One axial slice (180 of 242, counting up from the lowest) of a chest CT acquired at 120 kVp with the LUNG kernel; the image is 360 mm wide and the slice is 1.25 mm thick.
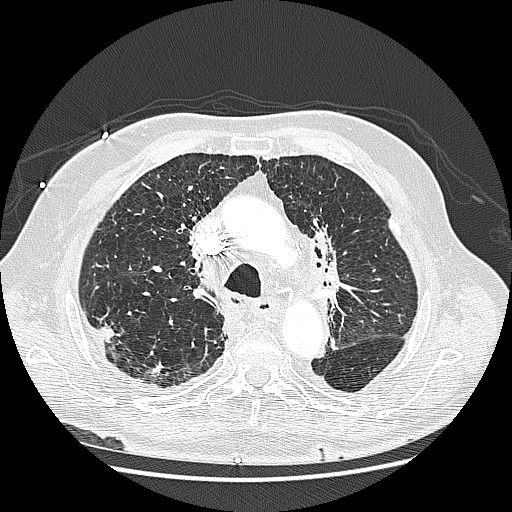
Pulmonary nodule outlined by three of the four readers; box left=98, top=325, right=116, bottom=342 (the union of the readers' outlines on this slice); median longest diameter on this slice 12.9 mm (readers' outlines 12.3–13.7 mm). Ratings, median across the readers with their spread, for the whole nodule: texture 5/5 (solid), all three readers agreeing; margin 4/5 at the median of three readers, spread 3/5 to 5/5 (circumscribed); median sphericity 4/5 (readers ranged 3/5 (ovoid) to 4/5); calcification absent, all three readers agreeing; internal structure soft tissue from all three readers; subtlety 5/5 at the median of three readers, spread 4–5; median malignancy likelihood 5/5 (readers ranged 4–5). Scale key (1–5): texture non-solid→solid, margin indistinct→circumscribed, sphericity linear→round, subtlety extremely subtle→obvious, malignancy likelihood highly unlikely→highly suspicious of cancer. Box edges are in pixels from the top-left corner of the image.